Chest CT, axial plane, 120 kVp, kernel BONE. Slice 139/235 from the bottom of the scan; thickness 1.25 mm; image width 320 mm.
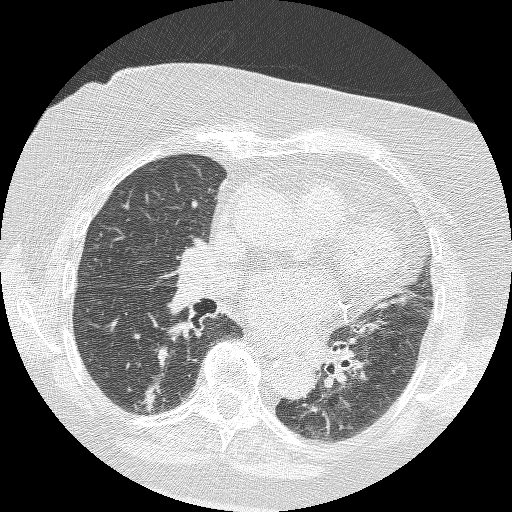
Pulmonary nodule outlined by two of the four readers; box left=136, top=381, right=159, bottom=413 (the union of the readers' outlines on this slice); longest diameter on this slice 15.9 mm on average over the two outlines (9.7–22.2 mm). Ratings, by the readers' most common answer with dissent counted, for the whole nodule: texture 5/5 (solid), both readers agreeing; margin split among the readers: 2/5 (one), 5/5 (circumscribed) (one); sphericity split among the readers: 1/5 (linear) (one), 2/5 (one); calcification absent from both readers; internal structure soft tissue, both readers agreeing; subtlety 5/5, both readers agreeing; malignancy likelihood 3/5 from both readers. Scale key (1–5): texture non-solid→solid, margin indistinct→circumscribed, sphericity linear→round, subtlety extremely subtle→obvious, malignancy likelihood highly unlikely→highly suspicious of cancer. Box edges are in pixels from the top-left corner of the image.